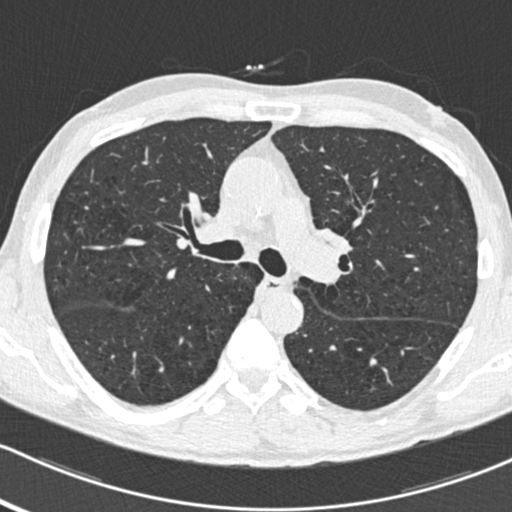
Axial chest CT slice 320 of 483 (counted from the lowest slice); tube voltage 120 kVp, convolution kernel B30f; slices 0.75 mm thick, image width 316 mm.
This slice carries no reader outline of a nodule 3 mm or larger.